Chest CT, axial plane, 120 kVp, kernel B70f. Slice 316/368 from the bottom of the scan; thickness 2.00 mm; image width 319 mm.
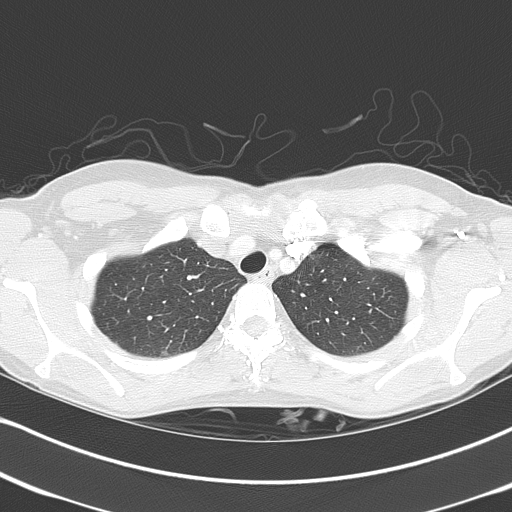
Pulmonary nodule outlined by three of the four readers, two of them on this slice; box left=162, top=351, right=168, bottom=355 (the union of the readers' outlines on this slice); longest diameter on this slice 3.8 mm on average over the two outlines (3.6–4.0 mm). Ratings, by the readers' most common answer with dissent counted, for the whole nodule: texture 5/5 (solid) from all three readers; margin split among the readers: 3/5 (one), 4/5 (one), 5/5 (circumscribed) (one); most readers (two of three) put sphericity at 4/5, others 3/5 (ovoid) (one); calcification absent from all three readers; internal structure soft tissue, all three readers agreeing; subtlety split among the readers: 3/5 (one), 4/5 (one), 5/5 (one); malignancy likelihood 2/5 by two of three readers; the rest gave 3/5 (one). Scale key (1–5): texture non-solid→solid, margin indistinct→circumscribed, sphericity linear→round, subtlety extremely subtle→obvious, malignancy likelihood highly unlikely→highly suspicious of cancer. Box edges are in pixels from the top-left corner of the image.